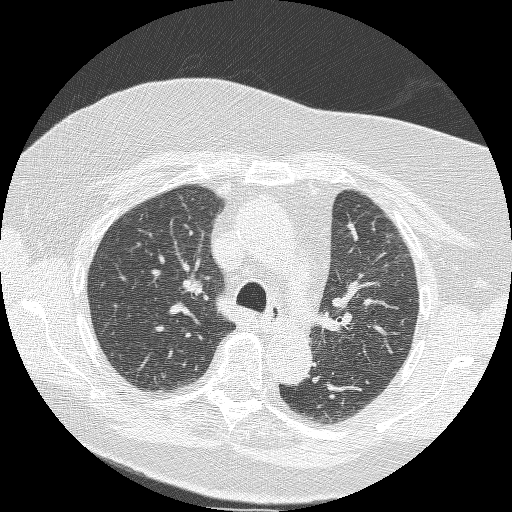
Axial chest CT slice 176 of 235 (counted from the lowest slice); 1.25 mm thick, image width 320 mm. No nodule of 3 mm or larger was outlined by any of the four readers on this slice.
Scan settings: 120 kVp, BONE reconstruction kernel.